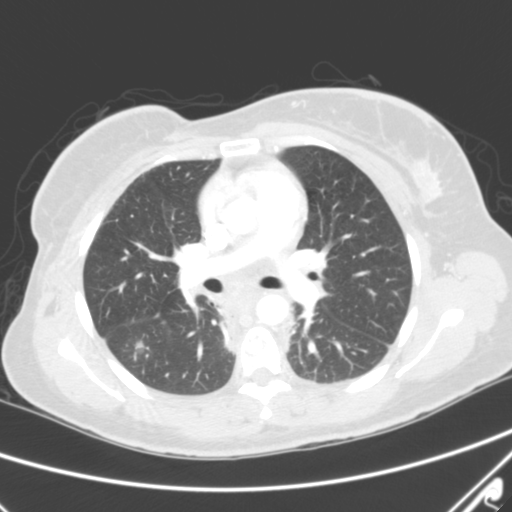
Axial slice 157 of 263 of a chest CT (slice 1 is the lowest), reconstructed with the B kernel at 120 kVp; 2.00 mm slice thickness and 340 mm image width.
Pulmonary nodule, outlined two times (the source holds three more outlines, not used). Box on this slice left=136, top=341, right=145, bottom=353, the union of the readers' outlines on this slice; median longest diameter on this slice 6.7 mm (readers' outlines 4.8–8.6 mm). Median ratings and the readers' spread, for the whole nodule: texture 2/5 at the median of two readers, spread 1/5 (non-solid) to 3/5 (part-solid); margin 2.5/5 at the median of two readers, spread 2/5 to 3/5; median sphericity 3.5/5 (readers ranged 3/5 (ovoid) to 4/5); calcification absent, both readers agreeing; internal structure soft tissue from both readers; subtlety 3/5 from both readers; median malignancy likelihood 3/5 (readers ranged 2–4). Scale key (1–5): texture non-solid→solid, margin indistinct→circumscribed, sphericity linear→round, subtlety extremely subtle→obvious, malignancy likelihood highly unlikely→highly suspicious of cancer. Box edges are in pixels from the top-left corner of the image.